Axial slice 28 of 109 of a chest CT (slice 1 is the lowest), reconstructed with the FC01 kernel at 135 kVp; 3.00 mm slice thickness and 314 mm image width.
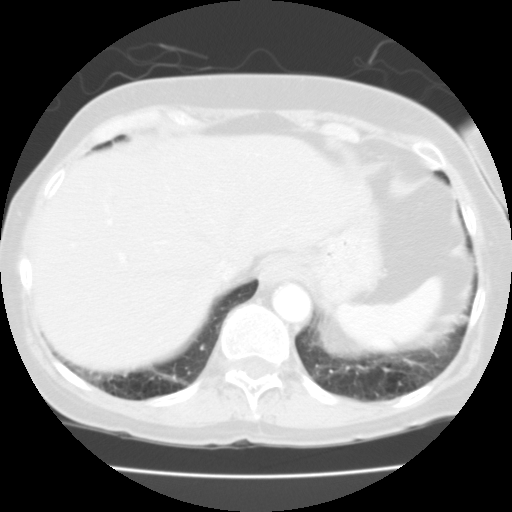
Pulmonary nodule at left=457, top=314, right=468, bottom=326 (box = the union of the readers' outlines on this slice), outlined by all four readers, two of them on this slice; longest diameter on this slice 5.1 mm on average over the two outlines (2.2–8.0 mm). The readers' prevailing ratings and who disagreed, for the whole nodule: most readers (three of four) put texture at 5/5 (solid), others 4/5 (one); margin 4/5 by two of four readers; the rest gave 3/5 (one), 5/5 (circumscribed) (one); sphericity 3/5 (ovoid) by two of four readers; the rest gave 4/5 (one), 5/5 (round) (one); calcification absent, all four readers agreeing; internal structure soft tissue, all four readers agreeing; subtlety 2/5 by two of four readers; the rest gave 3/5 (one), 4/5 (one); malignancy likelihood 2/5 by two of four readers; the rest gave 3/5 (one), 4/5 (one). Scale key (1–5): texture non-solid→solid, margin indistinct→circumscribed, sphericity linear→round, subtlety extremely subtle→obvious, malignancy likelihood highly unlikely→highly suspicious of cancer. Box edges are in pixels from the top-left corner of the image.